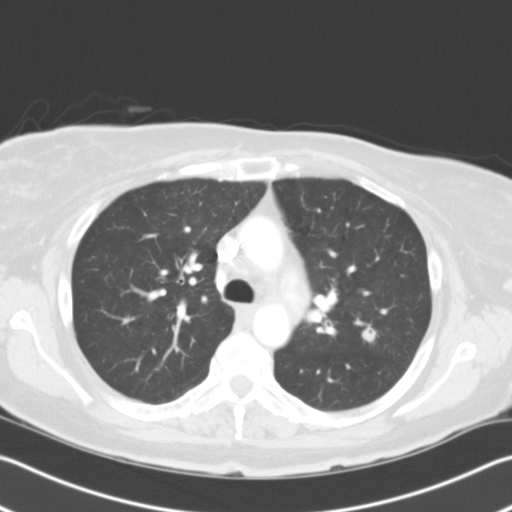
Axial slice 82 of 118 of a chest CT (slice 1 is the lowest), reconstructed with the B31f kernel at 120 kVp; 3.00 mm slice thickness and 342 mm image width.
Pulmonary nodule, outlined by all four readers. Box on this slice left=361, top=323, right=378, bottom=343, the union of the readers' outlines on this slice; median longest diameter on this slice 11.8 mm (readers' outlines 10.5–13.8 mm). Ratings, median across the readers with their spread, for the whole nodule: texture 5/5 (solid), all four readers agreeing; margin 5/5 (circumscribed) at the median of four readers, spread 4/5 to 5/5 (circumscribed); median sphericity 5/5 (round) (readers ranged 3/5 (ovoid) to 5/5 (round)); calcification absent, all four readers agreeing; internal structure: soft tissue (three), air (one); subtlety 4/5 at the median of four readers, spread 3–5; malignancy likelihood 3.5/5 at the median of four readers, spread 2–4. Scale key (1–5): texture non-solid→solid, margin indistinct→circumscribed, sphericity linear→round, subtlety extremely subtle→obvious, malignancy likelihood highly unlikely→highly suspicious of cancer. Box edges are in pixels from the top-left corner of the image.